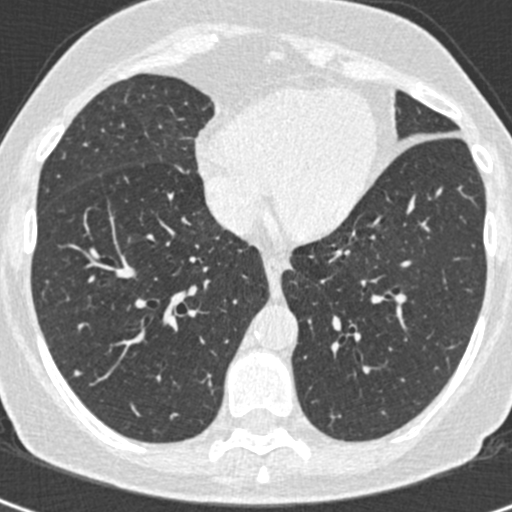
Chest CT, axial plane, 120 kVp, kernel B30f. Slice 148/408 from the bottom of the scan; thickness 0.75 mm; image width 272 mm.
Pulmonary nodule at left=74, top=370, right=83, bottom=378 (box = the union of the readers' outlines on this slice), outlined by all four readers; the four outlines give a longest diameter on this slice between 4.1 and 5.5 mm. The readers' ratings, as ranges where they differ, for the whole nodule: texture from 4/5 to 5/5 (solid) across the four readers; margin from 2/5 to 5/5 (circumscribed) across the four readers; sphericity from 3/5 (ovoid) to 5/5 (round) across the four readers; calcification: absent (three), solid calcification (one); internal structure soft tissue from all four readers; subtlety 2–5/5 (the readers disagree); malignancy likelihood 1–3/5 (the readers disagree). Scale key (1–5): texture non-solid→solid, margin indistinct→circumscribed, sphericity linear→round, subtlety extremely subtle→obvious, malignancy likelihood highly unlikely→highly suspicious of cancer. Box edges are in pixels from the top-left corner of the image.